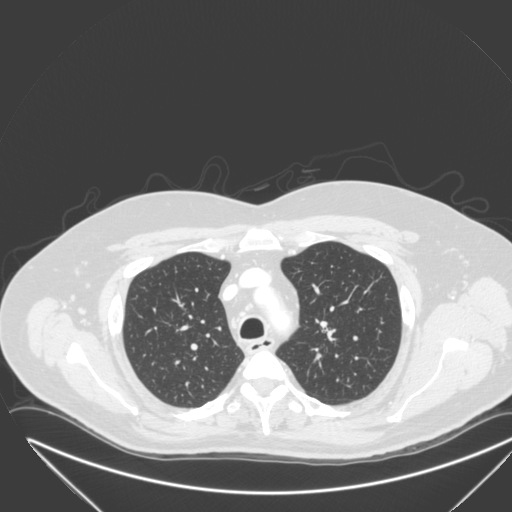
Chest CT, axial plane, 120 kVp, kernel B. Slice 243/315 from the bottom of the scan; thickness 2.00 mm; image width 425 mm.
This slice carries no reader outline of a nodule 3 mm or larger.